One axial slice (181 of 225, counting up from the lowest) of a chest CT acquired at 120 kVp with the BONE kernel; the image is 319 mm wide and the slice is 1.25 mm thick.
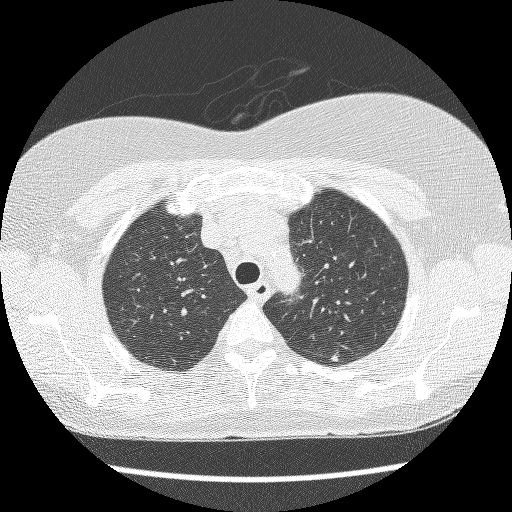
Pulmonary nodule outlined by three of the four readers; box left=330, top=355, right=338, bottom=362 (the union of the readers' outlines on this slice); longest diameter on this slice 4.4–5.9 mm across the three outlines. Ratings across the readers, for the whole nodule: texture from 3/5 (part-solid) to 5/5 (solid) across the three readers; margin from 2/5 to 4/5 across the three readers; sphericity from 2/5 to 4/5 across the three readers; calcification absent from all three readers; internal structure soft tissue from all three readers; subtlety from 4/5 to 5/5 across the three readers; malignancy likelihood from 2/5 to 4/5 across the three readers. Scale key (1–5): texture non-solid→solid, margin indistinct→circumscribed, sphericity linear→round, subtlety extremely subtle→obvious, malignancy likelihood highly unlikely→highly suspicious of cancer. Box edges are in pixels from the top-left corner of the image.